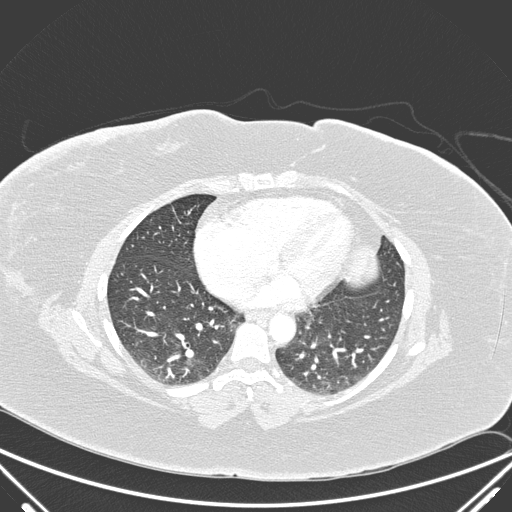
Axial chest CT slice 68 of 220 (counted from the lowest slice); tube voltage 140 kVp, convolution kernel D; slices 1.00 mm thick, image width 394 mm.
No nodule 3 mm or larger was outlined here by any reader.